Chest CT, axial plane, 120 kVp, kernel BONE. Slice 135/265 from the bottom of the scan; thickness 1.25 mm; image width 340 mm.
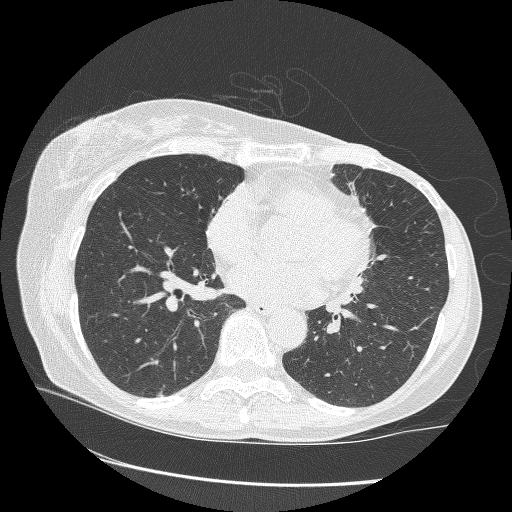
Pulmonary nodule at left=156, top=392, right=163, bottom=398 (box = the union of the readers' outlines on this slice), outlined by three of the four readers; median longest diameter on this slice 4.3 mm (readers' outlines 1.9–5.1 mm). Ratings, median across the readers with their spread, for the whole nodule: texture 5/5 (solid), all three readers agreeing; median margin 5/5 (circumscribed) (readers ranged 4/5 to 5/5 (circumscribed)); sphericity 3/5 (ovoid) at the median of three readers, spread 2/5 to 3/5 (ovoid); calcification absent, all three readers agreeing; internal structure soft tissue, all three readers agreeing; subtlety 4/5 from all three readers; malignancy likelihood 3/5 at the median of three readers, spread 2–3. Scale key (1–5): texture non-solid→solid, margin indistinct→circumscribed, sphericity linear→round, subtlety extremely subtle→obvious, malignancy likelihood highly unlikely→highly suspicious of cancer. Box edges are in pixels from the top-left corner of the image.